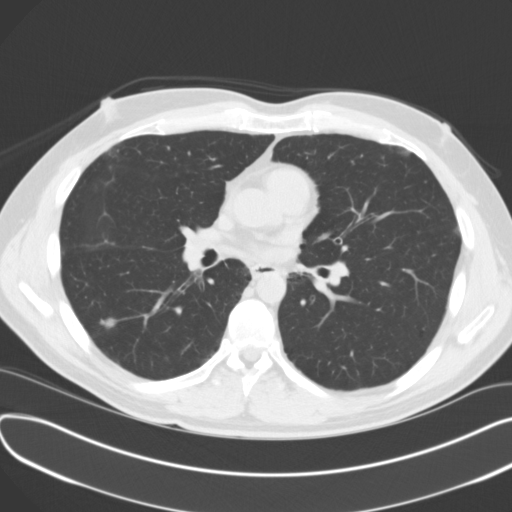
This is axial slice 73 of 131 (slice 1 is the lowest) of a chest CT; the image is 369 mm wide and the slice is 3.00 mm thick. Pulmonary nodule, outlined by all four readers. Box on this slice left=99, top=317, right=116, bottom=329, the union of the readers' outlines on this slice; longest diameter on this slice 11.1 mm on average over the four outlines (8.8–12.6 mm). The readers' prevailing ratings and who disagreed, for the whole nodule: texture 5/5 (solid) from all four readers; margin 2/5 by two of four readers; the rest gave 4/5 (one), 5/5 (circumscribed) (one); most readers (three of four) put sphericity at 3/5 (ovoid), others 5/5 (round) (one); calcification absent from all four readers; internal structure soft tissue, all four readers agreeing; most readers (three of four) put subtlety at 5/5, others 4/5 (one); most readers (three of four) put malignancy likelihood at 3/5, others 5/5 (one). Scale key (1–5): texture non-solid→solid, margin indistinct→circumscribed, sphericity linear→round, subtlety extremely subtle→obvious, malignancy likelihood highly unlikely→highly suspicious of cancer. Box edges are in pixels from the top-left corner of the image.
Acquired at 120 kVp and reconstructed with the B31f kernel.